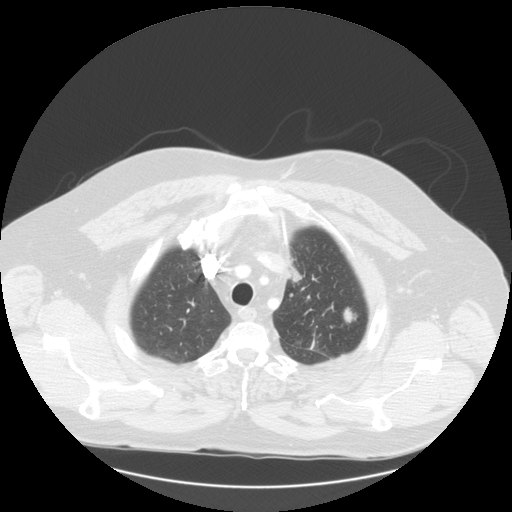
One axial slice (116 of 133, counting up from the lowest) of a chest CT acquired at 120 kVp with the STANDARD kernel; the image is 440 mm wide and the slice is 2.50 mm thick.
Pulmonary nodule outlined by all four readers; box left=341, top=306, right=358, bottom=324 (the union of the readers' outlines on this slice); longest diameter on this slice 15.0 mm on average over the four outlines (14.8–15.5 mm). Ratings, by the readers' most common answer with dissent counted, for the whole nodule: texture split among the readers: 4/5 (two), 5/5 (solid) (two); margin 4/5 by two of four readers; the rest gave 3/5 (one), 5/5 (circumscribed) (one); sphericity 5/5 (round) by two of four readers; the rest gave 3/5 (ovoid) (one), 4/5 (one); calcification absent, all four readers agreeing; internal structure soft tissue, all four readers agreeing; subtlety 5/5 by three of four readers; the rest gave 3/5 (one); malignancy likelihood split among the readers: 4/5 (two), 5/5 (two). Scale key (1–5): texture non-solid→solid, margin indistinct→circumscribed, sphericity linear→round, subtlety extremely subtle→obvious, malignancy likelihood highly unlikely→highly suspicious of cancer. Box edges are in pixels from the top-left corner of the image.